Axial chest CT slice 106 of 280 (counted from the lowest slice); tube voltage 120 kVp, convolution kernel BONE; slices 1.25 mm thick, image width 360 mm.
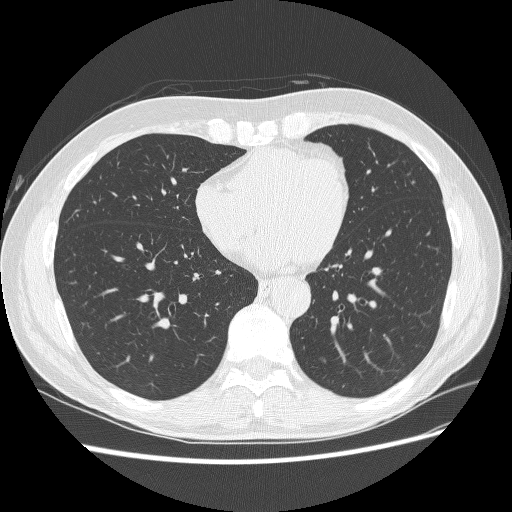
Pulmonary nodule outlined by all four readers, one of them on this slice; box left=319, top=357, right=325, bottom=363 (the one reader's outline on this slice); longest diameter on this slice 5.1 mm. The readers' ratings, as ranges where they differ, for the whole nodule: texture from 4/5 to 5/5 (solid) across the four readers; margin 4/5, all four readers agreeing; sphericity from 2/5 to 3/5 (ovoid) across the four readers; calcification absent, all four readers agreeing; internal structure soft tissue from all four readers; subtlety rated between 1 and 4 out of 5 by the four readers; malignancy likelihood from 2/5 to 3/5 across the four readers. Scale key (1–5): texture non-solid→solid, margin indistinct→circumscribed, sphericity linear→round, subtlety extremely subtle→obvious, malignancy likelihood highly unlikely→highly suspicious of cancer. Box edges are in pixels from the top-left corner of the image.